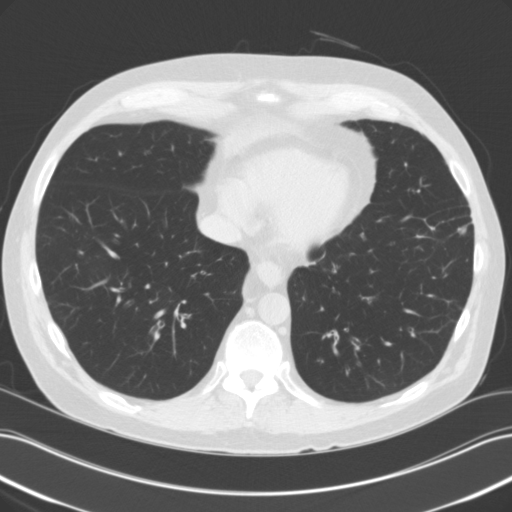
Chest CT, axial plane, 120 kVp, kernel B31f. Slice 38/118 from the bottom of the scan; thickness 3.00 mm; image width 362 mm.
Pulmonary nodule at left=456, top=224, right=468, bottom=236 (box = the union of the readers' outlines on this slice), outlined by all four readers; longest diameter on this slice 8.0 mm on average over the four outlines (6.7–9.5 mm). The readers' prevailing ratings and who disagreed, for the whole nodule: texture 5/5 (solid) by three of four readers; the rest gave 4/5 (one); margin 4/5 by two of four readers; the rest gave 3/5 (one), 5/5 (circumscribed) (one); sphericity 3/5 (ovoid) by three of four readers; the rest gave 4/5 (one); calcification absent from all four readers; internal structure soft tissue from all four readers; subtlety 4/5 by two of four readers; the rest gave 3/5 (one), 5/5 (one); most readers (three of four) put malignancy likelihood at 3/5, others 2/5 (one). Scale key (1–5): texture non-solid→solid, margin indistinct→circumscribed, sphericity linear→round, subtlety extremely subtle→obvious, malignancy likelihood highly unlikely→highly suspicious of cancer. Box edges are in pixels from the top-left corner of the image.